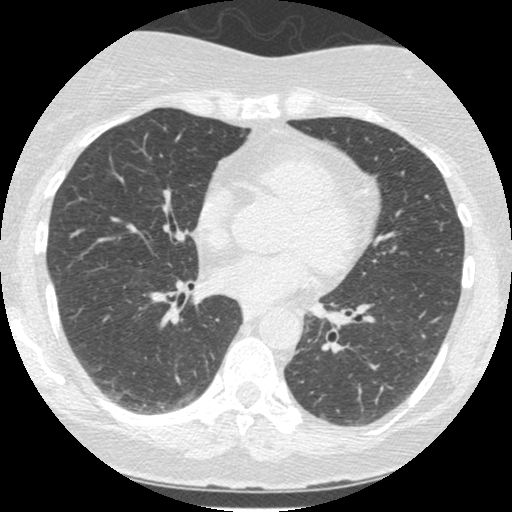
One axial slice (133 of 372, counting up from the lowest) of a chest CT acquired at 120 kVp with the STANDARD kernel; the image is 300 mm wide and the slice is 1.25 mm thick.
No nodule 3 mm or larger was outlined here by any reader.